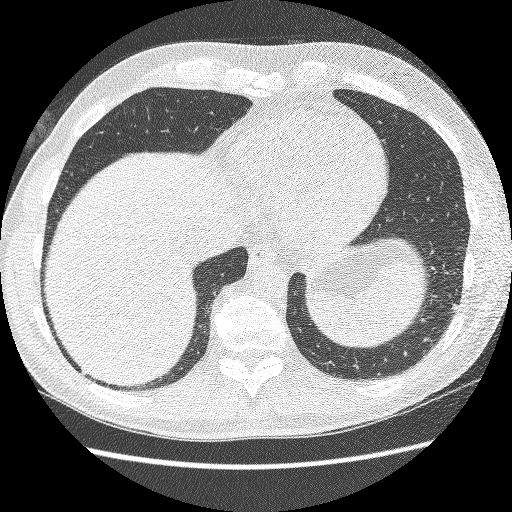
Axial slice 64 of 252 of a chest CT (slice 1 is the lowest), reconstructed with the BONE kernel at 120 kVp; 1.25 mm slice thickness and 360 mm image width.
Pulmonary nodule at left=450, top=304, right=458, bottom=311 (box = the union of the readers' outlines on this slice), outlined by two of the four readers; longest diameter on this slice 5.5–5.8 mm across the two outlines. Ratings across the readers, for the whole nodule: texture 5/5 (solid) from both readers; margin from 4/5 to 5/5 (circumscribed) across the two readers; sphericity 4/5, both readers agreeing; calcification absent from both readers; internal structure soft tissue from both readers; subtlety 2–4/5 (the readers disagree); malignancy likelihood 2–3/5 (the readers disagree). Scale key (1–5): texture non-solid→solid, margin indistinct→circumscribed, sphericity linear→round, subtlety extremely subtle→obvious, malignancy likelihood highly unlikely→highly suspicious of cancer. Box edges are in pixels from the top-left corner of the image.